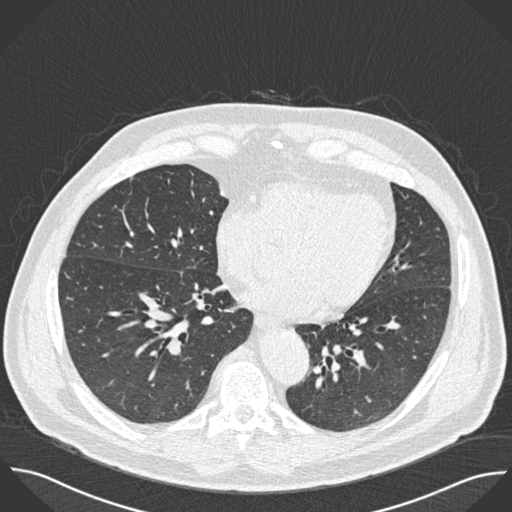
One axial slice (232 of 493, counting up from the lowest) of a chest CT acquired at 120 kVp with the B30f kernel; the image is 390 mm wide and the slice is 0.75 mm thick.
Pulmonary nodule at left=131, top=176, right=133, bottom=180 (box = the union of the readers' outlines on this slice), outlined by three of the four readers, two of them on this slice; longest diameter on this slice 2.6 mm on average over the two outlines (1.7–3.4 mm). The readers' prevailing ratings and who disagreed, for the whole nodule: texture 5/5 (solid) from all three readers; margin split among the readers: 1/5 (indistinct) (one), 4/5 (one), 5/5 (circumscribed) (one); sphericity 4/5 by two of three readers; the rest gave 3/5 (ovoid) (one); calcification absent, all three readers agreeing; internal structure soft tissue, all three readers agreeing; subtlety 5/5 by two of three readers; the rest gave 3/5 (one); malignancy likelihood 3/5 from all three readers. Scale key (1–5): texture non-solid→solid, margin indistinct→circumscribed, sphericity linear→round, subtlety extremely subtle→obvious, malignancy likelihood highly unlikely→highly suspicious of cancer. Box edges are in pixels from the top-left corner of the image.